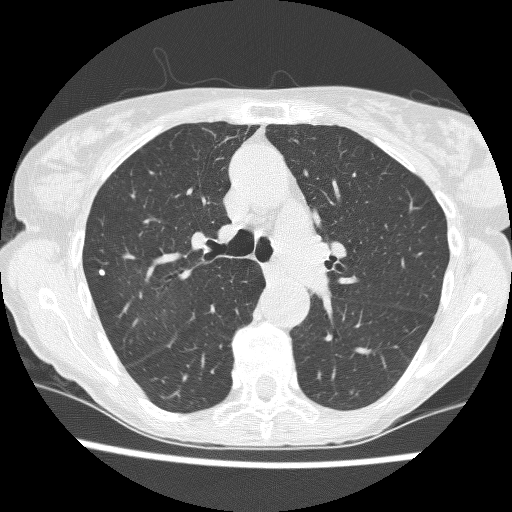
Slice 155/240 of a chest CT, counting up from the lowest; image width 290 mm, slice thickness 1.25 mm. Pulmonary nodule outlined by one of the four readers; box left=99, top=269, right=105, bottom=276 (that reader's outline on this slice); longest diameter on this slice 4.6 mm. That reader's ratings, for the whole nodule: texture 5/5 (solid); margin 5/5 (circumscribed); sphericity 4/5; calcification solid calcification; internal structure soft tissue; subtlety 4/5; malignancy likelihood 1/5. Scale key (1–5): texture non-solid→solid, margin indistinct→circumscribed, sphericity linear→round, subtlety extremely subtle→obvious, malignancy likelihood highly unlikely→highly suspicious of cancer. Box edges are in pixels from the top-left corner of the image.
Acquired at 120 kVp and reconstructed with the BONE kernel.